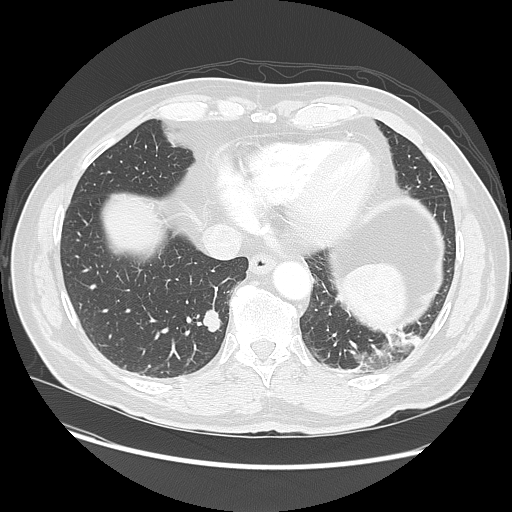
Slice 36/135 of a chest CT, counting up from the lowest; image width 400 mm, slice thickness 2.50 mm. Pulmonary nodule at left=202, top=309, right=223, bottom=332 (box = the union of the readers' outlines on this slice), outlined by all four readers; the four outlines give a longest diameter on this slice between 17.8 and 18.8 mm. The readers' ratings, as ranges where they differ, for the whole nodule: texture 5/5 (solid) from all four readers; margin from 4/5 to 5/5 (circumscribed) across the four readers; sphericity from 3/5 (ovoid) to 4/5 across the four readers; calcification absent from all four readers; internal structure soft tissue, all four readers agreeing; subtlety rated between 4 and 5 out of 5 by the four readers; malignancy likelihood 2–5/5 (the readers disagree). Scale key (1–5): texture non-solid→solid, margin indistinct→circumscribed, sphericity linear→round, subtlety extremely subtle→obvious, malignancy likelihood highly unlikely→highly suspicious of cancer. Box edges are in pixels from the top-left corner of the image.
Acquired at 120 kVp and reconstructed with the LUNG kernel.